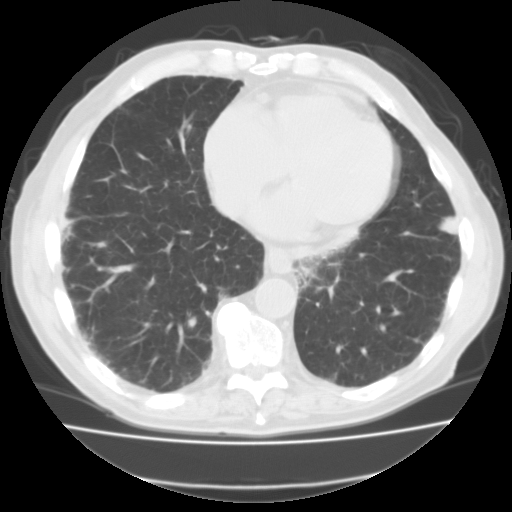
Axial chest CT slice 38 of 111 (counted from the lowest slice); tube voltage 135 kVp, convolution kernel FC01; slices 3.00 mm thick, image width 366 mm.
Pulmonary nodule, outlined by all four readers. Box on this slice left=438, top=215, right=457, bottom=236, the union of the readers' outlines on this slice; longest diameter on this slice 15.0 mm on average over the four outlines (14.3–15.3 mm). The readers' prevailing ratings and who disagreed, for the whole nodule: texture 5/5 (solid) from all four readers; margin 5/5 (circumscribed) by three of four readers; the rest gave 4/5 (one); sphericity 3/5 (ovoid) by two of four readers; the rest gave 4/5 (one), 5/5 (round) (one); calcification absent, all four readers agreeing; internal structure soft tissue, all four readers agreeing; subtlety 5/5 from all four readers; malignancy likelihood split among the readers: 2/5 (one), 3/5 (one), 4/5 (one), 5/5 (one). Scale key (1–5): texture non-solid→solid, margin indistinct→circumscribed, sphericity linear→round, subtlety extremely subtle→obvious, malignancy likelihood highly unlikely→highly suspicious of cancer. Box edges are in pixels from the top-left corner of the image.